Axial slice 97 of 139 of a chest CT (slice 1 is the lowest), reconstructed with the LUNG kernel at 120 kVp; 2.50 mm slice thickness and 360 mm image width.
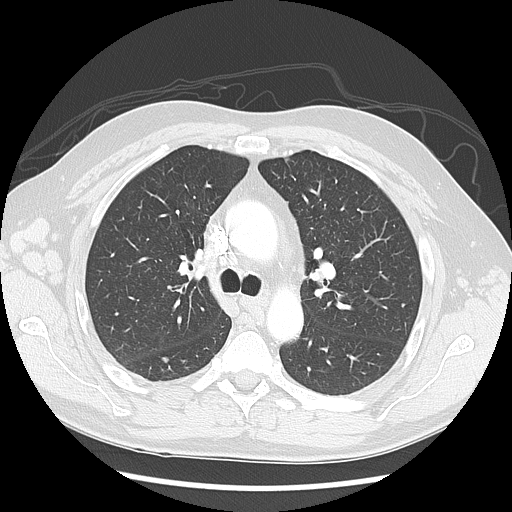
Pulmonary nodule, outlined by one of the four readers. Box on this slice left=160, top=357, right=169, bottom=363, that reader's outline on this slice; longest diameter on this slice 6.5 mm. That reader's ratings, for the whole nodule: texture 5/5 (solid); margin 5/5 (circumscribed); sphericity 3/5 (ovoid); calcification absent; internal structure soft tissue; subtlety 3/5; malignancy likelihood 2/5. Scale key (1–5): texture non-solid→solid, margin indistinct→circumscribed, sphericity linear→round, subtlety extremely subtle→obvious, malignancy likelihood highly unlikely→highly suspicious of cancer. Box edges are in pixels from the top-left corner of the image.